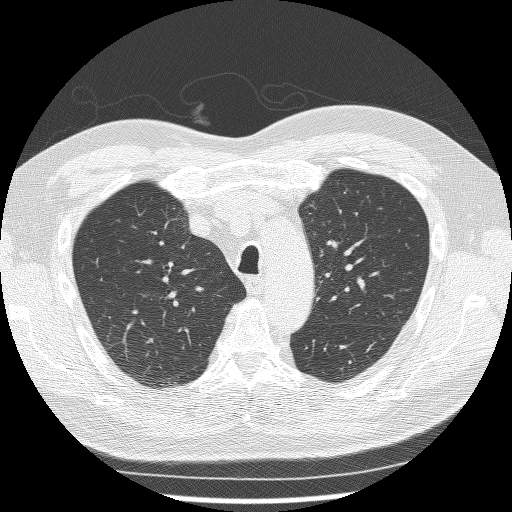
This is axial slice 186 of 244 (slice 1 is the lowest) of a chest CT; the image is 345 mm wide and the slice is 1.25 mm thick. No nodule 3 mm or larger was outlined here by any reader.
Acquired at 120 kVp and reconstructed with the BONE kernel.